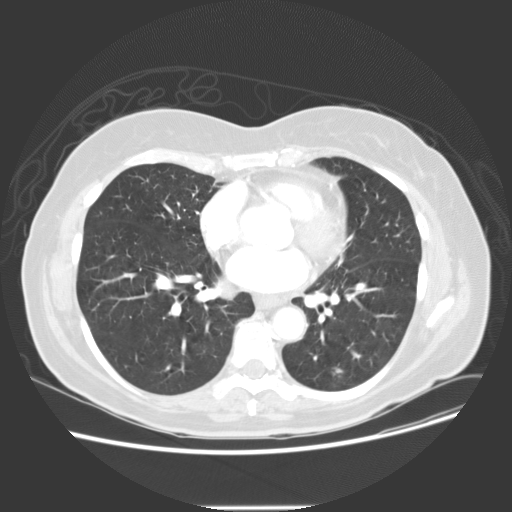
Chest CT, axial plane, 120 kVp, kernel STANDARD. Slice 64/133 from the bottom of the scan; thickness 2.50 mm; image width 380 mm.
Pulmonary nodule outlined by all four readers, two of them on this slice; box left=331, top=367, right=342, bottom=377 (the union of the readers' outlines on this slice); median longest diameter on this slice 7.3 mm (readers' outlines 6.6–8.0 mm). Ratings, median across the readers with their spread, for the whole nodule: texture 5/5 (solid), all four readers agreeing; margin 5/5 (circumscribed) at the median of four readers, spread 4/5 to 5/5 (circumscribed); median sphericity 3/5 (ovoid) (readers ranged 3/5 (ovoid) to 5/5 (round)); calcification split among the readers: absent (two), solid calcification (two); internal structure soft tissue, all four readers agreeing; median subtlety 4/5 (readers ranged 3–5); malignancy likelihood 1.5/5 at the median of four readers, spread 1–3. Scale key (1–5): texture non-solid→solid, margin indistinct→circumscribed, sphericity linear→round, subtlety extremely subtle→obvious, malignancy likelihood highly unlikely→highly suspicious of cancer. Box edges are in pixels from the top-left corner of the image.